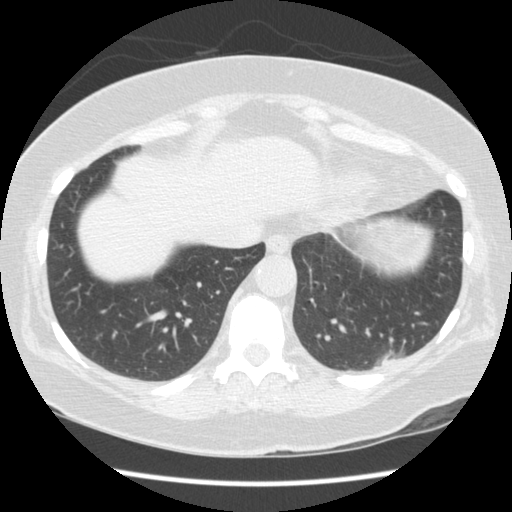
This is axial slice 40 of 154 (slice 1 is the lowest) of a chest CT; the image is 330 mm wide and the slice is 2.50 mm thick. Pulmonary nodule at left=373, top=351, right=403, bottom=368 (box = that reader's outline on this slice), outlined by one of the four readers; longest diameter on this slice 21.3 mm. That reader's ratings, for the whole nodule: texture 3/5 (part-solid); margin 3/5; sphericity 4/5; calcification absent; internal structure soft tissue; subtlety 4/5; malignancy likelihood 1/5. Scale key (1–5): texture non-solid→solid, margin indistinct→circumscribed, sphericity linear→round, subtlety extremely subtle→obvious, malignancy likelihood highly unlikely→highly suspicious of cancer. Box edges are in pixels from the top-left corner of the image.
Tube voltage 120 kVp; convolution kernel STANDARD.